Axial chest CT slice 318 of 375 (counted from the lowest slice); tube voltage 120 kVp, convolution kernel STANDARD; slices 1.25 mm thick, image width 320 mm.
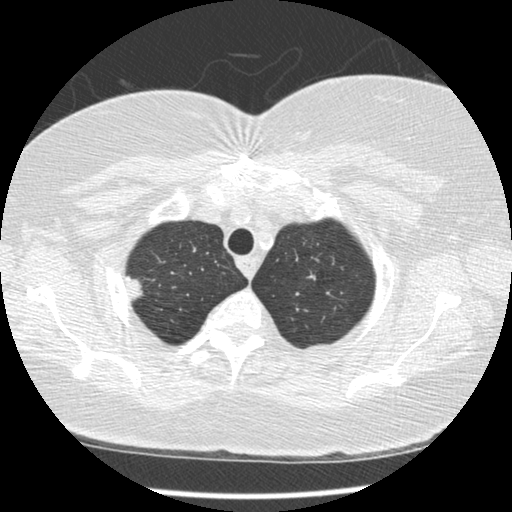
Pulmonary nodule outlined by all four readers, three of them on this slice; box left=125, top=275, right=143, bottom=302 (the union of the readers' outlines on this slice); the three outlines give a longest diameter on this slice between 16.2 and 18.2 mm. The readers' ratings, as ranges where they differ, for the whole nodule: texture from 4/5 to 5/5 (solid) across the four readers; margin from 3/5 to 5/5 (circumscribed) across the four readers; sphericity from 2/5 to 5/5 (round) across the four readers; calcification absent from all four readers; internal structure soft tissue from all four readers; subtlety 5/5, all four readers agreeing; malignancy likelihood from 3/5 to 5/5 across the four readers. Scale key (1–5): texture non-solid→solid, margin indistinct→circumscribed, sphericity linear→round, subtlety extremely subtle→obvious, malignancy likelihood highly unlikely→highly suspicious of cancer. Box edges are in pixels from the top-left corner of the image.